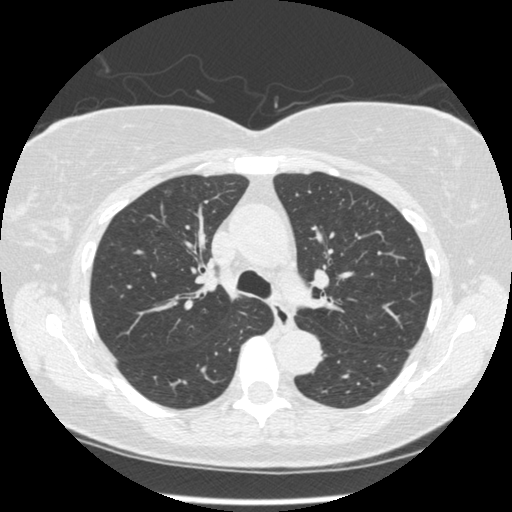
Chest CT, axial plane, 120 kVp, kernel STANDARD. Slice 322/490 from the bottom of the scan; thickness 1.25 mm; image width 330 mm.
Pulmonary nodule at left=161, top=189, right=171, bottom=197 (box = that reader's outline on this slice), outlined by one of the four readers; longest diameter on this slice 7.5 mm. Ratings by that reader, for the whole nodule: texture 4/5; margin 5/5 (circumscribed); sphericity 4/5; calcification absent; internal structure soft tissue; subtlety 3/5; malignancy likelihood 2/5. Scale key (1–5): texture non-solid→solid, margin indistinct→circumscribed, sphericity linear→round, subtlety extremely subtle→obvious, malignancy likelihood highly unlikely→highly suspicious of cancer. Box edges are in pixels from the top-left corner of the image.